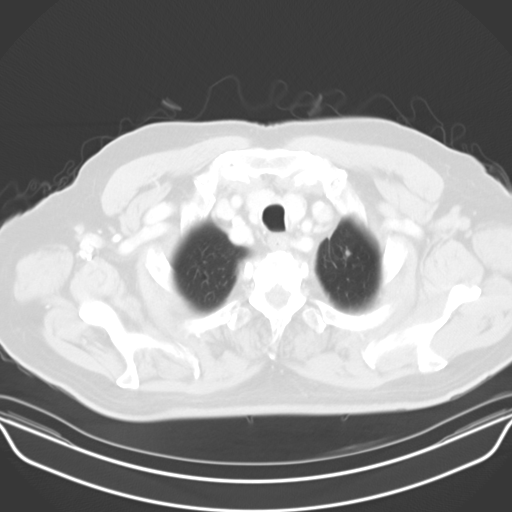
Axial slice 59 of 65 of a chest CT (slice 1 is the lowest), reconstructed with the B30s kernel at 130 kVp; 5.00 mm slice thickness and 396 mm image width.
Pulmonary nodule, outlined by three of the four readers. Box on this slice left=345, top=249, right=351, bottom=257, the union of the readers' outlines on this slice; longest diameter on this slice 5.8 mm on average over the three outlines (5.6–6.4 mm). The readers' prevailing ratings and who disagreed, for the whole nodule: texture 5/5 (solid), all three readers agreeing; margin 4/5 from all three readers; most readers (two of three) put sphericity at 3/5 (ovoid), others 5/5 (round) (one); calcification absent from all three readers; internal structure soft tissue from all three readers; most readers (two of three) put subtlety at 3/5, others 5/5 (one); most readers (two of three) put malignancy likelihood at 2/5, others 3/5 (one). Scale key (1–5): texture non-solid→solid, margin indistinct→circumscribed, sphericity linear→round, subtlety extremely subtle→obvious, malignancy likelihood highly unlikely→highly suspicious of cancer. Box edges are in pixels from the top-left corner of the image.